Chest CT, axial plane, 120 kVp, kernel STANDARD. Slice 438/541 from the bottom of the scan; thickness 1.25 mm; image width 400 mm.
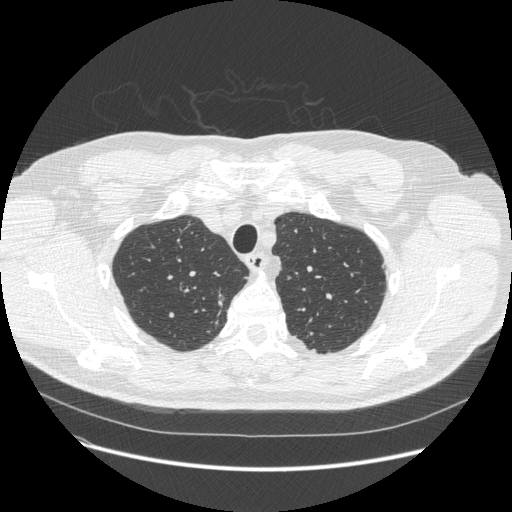
Pulmonary nodule outlined by all four readers, two of them on this slice; box left=220, top=296, right=225, bottom=301 (the union of the readers' outlines on this slice); median longest diameter on this slice 4.0 mm (readers' outlines 3.5–4.6 mm). Median ratings and the readers' spread, for the whole nodule: median texture 5/5 (solid) (readers ranged 4/5 to 5/5 (solid)); median margin 4/5 (readers ranged 2/5 to 4/5); median sphericity 3.5/5 (readers ranged 3/5 (ovoid) to 4/5); calcification absent, all four readers agreeing; internal structure soft tissue, all four readers agreeing; subtlety 3.5/5 at the median of four readers, spread 2–5; median malignancy likelihood 3/5 (readers ranged 2–5). Scale key (1–5): texture non-solid→solid, margin indistinct→circumscribed, sphericity linear→round, subtlety extremely subtle→obvious, malignancy likelihood highly unlikely→highly suspicious of cancer. Box edges are in pixels from the top-left corner of the image.